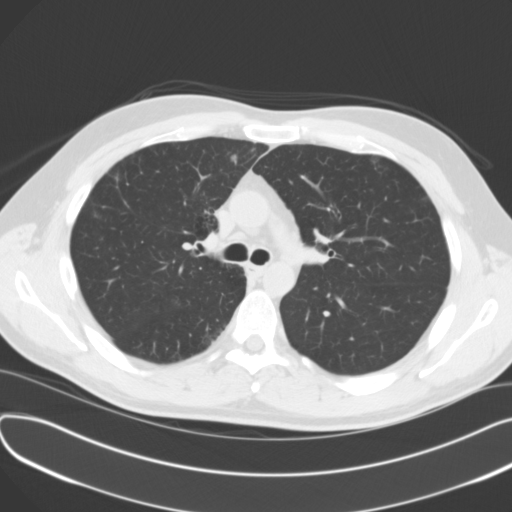
This is axial slice 86 of 131 (slice 1 is the lowest) of a chest CT; the image is 369 mm wide and the slice is 3.00 mm thick. Pulmonary nodule at left=231, top=155, right=237, bottom=164 (box = the union of the readers' outlines on this slice), outlined by all four readers; longest diameter on this slice 5.7 mm on average over the four outlines (5.1–6.8 mm). The readers' prevailing ratings and who disagreed, for the whole nodule: texture 5/5 (solid) from all four readers; most readers (three of four) put margin at 5/5 (circumscribed), others 3/5 (one); sphericity 5/5 (round) by three of four readers; the rest gave 3/5 (ovoid) (one); calcification absent from all four readers; internal structure soft tissue, all four readers agreeing; subtlety split among the readers: 2/5 (one), 3/5 (one), 4/5 (one), 5/5 (one); malignancy likelihood 3/5 by two of four readers; the rest gave 1/5 (one), 2/5 (one). Scale key (1–5): texture non-solid→solid, margin indistinct→circumscribed, sphericity linear→round, subtlety extremely subtle→obvious, malignancy likelihood highly unlikely→highly suspicious of cancer. Box edges are in pixels from the top-left corner of the image.
Acquired at 120 kVp and reconstructed with the B31f kernel.